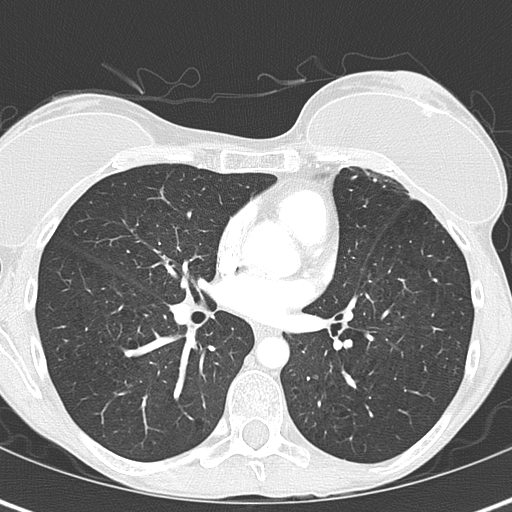
Chest CT, axial plane, 120 kVp, kernel B70f. Slice 196/345 from the bottom of the scan; thickness 2.00 mm; image width 277 mm.
Pulmonary nodule at left=343, top=339, right=354, bottom=349 (box = the union of the readers' outlines on this slice), outlined by all four readers; longest diameter on this slice 6.2 mm on average over the four outlines (5.4–7.7 mm). The readers' prevailing ratings and who disagreed, for the whole nodule: texture 5/5 (solid) from all four readers; margin 5/5 (circumscribed), all four readers agreeing; sphericity split among the readers: 4/5 (two), 5/5 (round) (two); calcification split among the readers: laminated calcification (two), solid calcification (two); internal structure soft tissue from all four readers; subtlety 5/5 by two of four readers; the rest gave 2/5 (one), 3/5 (one); malignancy likelihood 1/5, all four readers agreeing. Scale key (1–5): texture non-solid→solid, margin indistinct→circumscribed, sphericity linear→round, subtlety extremely subtle→obvious, malignancy likelihood highly unlikely→highly suspicious of cancer. Box edges are in pixels from the top-left corner of the image.